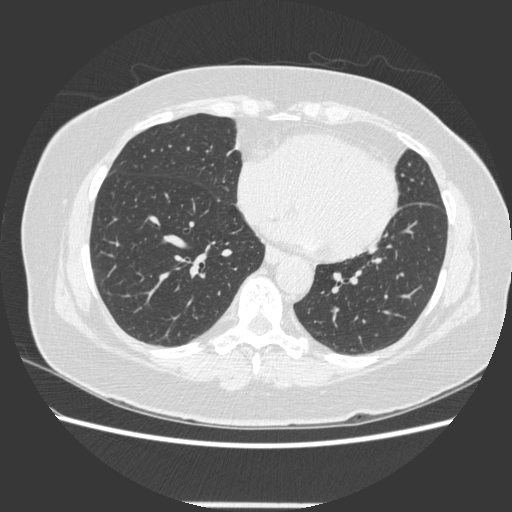
One axial slice (168 of 452, counting up from the lowest) of a chest CT acquired at 120 kVp with the STANDARD kernel; the image is 360 mm wide and the slice is 1.25 mm thick.
No nodule of 3 mm or larger was outlined by any of the four readers on this slice.